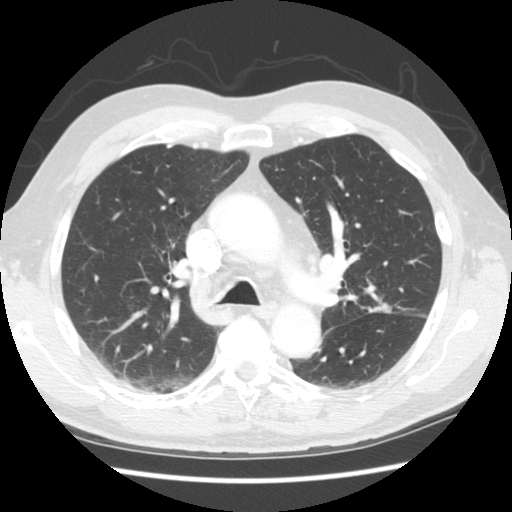
One axial slice (170 of 258, counting up from the lowest) of a chest CT acquired at 120 kVp with the STANDARD kernel; the image is 340 mm wide and the slice is 2.50 mm thick.
Pulmonary nodule, outlined by all four readers. Box on this slice left=367, top=302, right=393, bottom=313, the union of the readers' outlines on this slice; median longest diameter on this slice 15.5 mm (readers' outlines 13.5–17.2 mm). Median ratings and the readers' spread, for the whole nodule: texture 5/5 (solid), all four readers agreeing; median margin 3.5/5 (readers ranged 3/5 to 4/5); sphericity 3/5 (ovoid) at the median of four readers, spread 2/5 to 4/5; calcification absent, all four readers agreeing; internal structure soft tissue from all four readers; subtlety 5/5, all four readers agreeing; malignancy likelihood 5/5 at the median of four readers, spread 3–5. Scale key (1–5): texture non-solid→solid, margin indistinct→circumscribed, sphericity linear→round, subtlety extremely subtle→obvious, malignancy likelihood highly unlikely→highly suspicious of cancer. Box edges are in pixels from the top-left corner of the image.